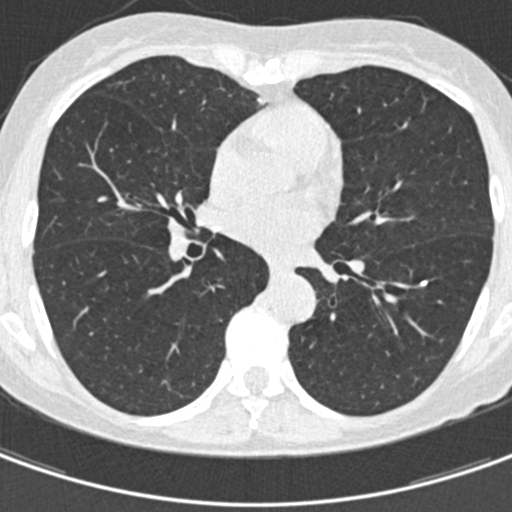
This is axial slice 224 of 429 (slice 1 is the lowest) of a chest CT; the image is 275 mm wide and the slice is 0.75 mm thick. Pulmonary nodule at left=420, top=281, right=427, bottom=286 (box = that reader's outline on this slice), outlined by one of the four readers; longest diameter on this slice 4.3 mm. That reader's ratings, for the whole nodule: texture 5/5 (solid); margin 5/5 (circumscribed); sphericity 4/5; calcification solid calcification; internal structure soft tissue; subtlety 2/5; malignancy likelihood 1/5. Scale key (1–5): texture non-solid→solid, margin indistinct→circumscribed, sphericity linear→round, subtlety extremely subtle→obvious, malignancy likelihood highly unlikely→highly suspicious of cancer. Box edges are in pixels from the top-left corner of the image.
Tube voltage 120 kVp; convolution kernel B30f.